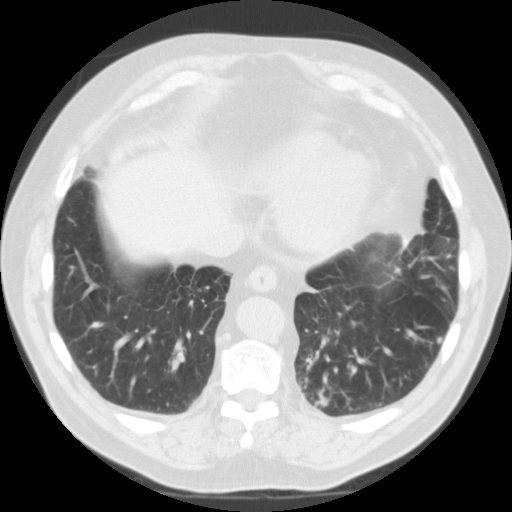
One axial slice (40 of 115, counting up from the lowest) of a chest CT acquired at 135 kVp with the FC01 kernel; the image is 369 mm wide and the slice is 3.00 mm thick.
Pulmonary nodule, outlined by two of the four readers. Box on this slice left=436, top=336, right=443, bottom=345, the union of the readers' outlines on this slice; longest diameter on this slice 6.9 mm on average over the two outlines (6.8–7.1 mm). The readers' prevailing ratings and who disagreed, for the whole nodule: texture split among the readers: 3/5 (part-solid) (one), 4/5 (one); margin split among the readers: 3/5 (one), 4/5 (one); sphericity split among the readers: 3/5 (ovoid) (one), 4/5 (one); calcification absent, both readers agreeing; internal structure soft tissue, both readers agreeing; subtlety 4/5, both readers agreeing; malignancy likelihood split among the readers: 2/5 (one), 3/5 (one). Scale key (1–5): texture non-solid→solid, margin indistinct→circumscribed, sphericity linear→round, subtlety extremely subtle→obvious, malignancy likelihood highly unlikely→highly suspicious of cancer. Box edges are in pixels from the top-left corner of the image.